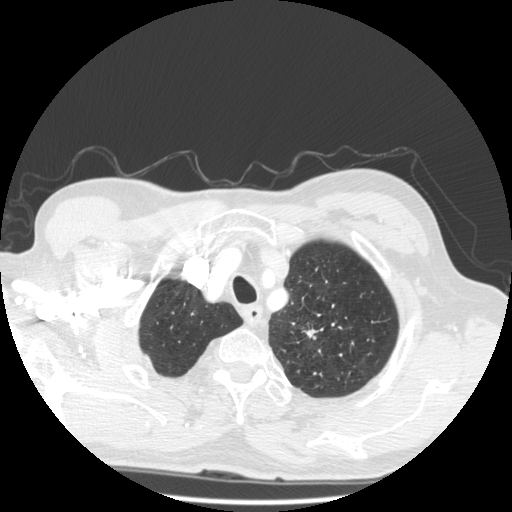
Axial chest CT slice 443 of 501 (counted from the lowest slice); tube voltage 140 kVp, convolution kernel STANDARD; slices 1.25 mm thick, image width 360 mm.
Pulmonary nodule, outlined by three of the four readers. Box on this slice left=302, top=328, right=324, bottom=338, the union of the readers' outlines on this slice; longest diameter on this slice 6.0–15.7 mm across the three outlines. The readers' ratings, as ranges where they differ, for the whole nodule: texture from 4/5 to 5/5 (solid) across the three readers; margin from 1/5 (indistinct) to 5/5 (circumscribed) across the three readers; sphericity from 2/5 to 5/5 (round) across the three readers; calcification absent, all three readers agreeing; internal structure soft tissue, all three readers agreeing; subtlety 5/5, all three readers agreeing; malignancy likelihood from 4/5 to 5/5 across the three readers. Scale key (1–5): texture non-solid→solid, margin indistinct→circumscribed, sphericity linear→round, subtlety extremely subtle→obvious, malignancy likelihood highly unlikely→highly suspicious of cancer. Box edges are in pixels from the top-left corner of the image.